Chest CT, axial plane, 120 kVp, kernel STANDARD. Slice 295/481 from the bottom of the scan; thickness 1.25 mm; image width 380 mm.
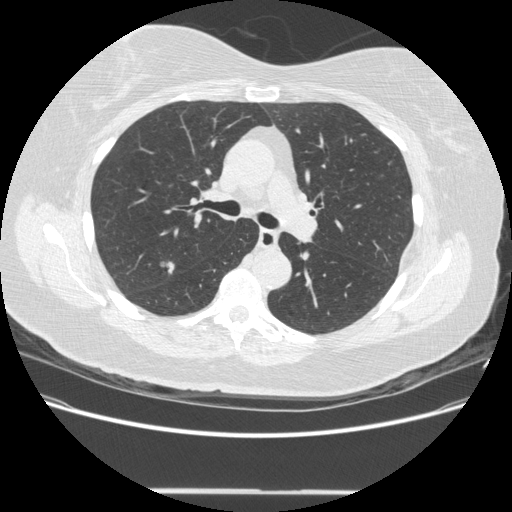
Pulmonary nodule at left=159, top=260, right=175, bottom=275 (box = the union of the readers' outlines on this slice), outlined by three of the four readers; longest diameter on this slice 12.8–13.3 mm across the three outlines. Ratings across the readers, for the whole nodule: texture 4/5 from all three readers; margin from 3/5 to 4/5 across the three readers; sphericity from 3/5 (ovoid) to 4/5 across the three readers; calcification absent from all three readers; internal structure soft tissue from all three readers; subtlety rated between 4 and 5 out of 5 by the three readers; malignancy likelihood 4–5/5 (the readers disagree). Scale key (1–5): texture non-solid→solid, margin indistinct→circumscribed, sphericity linear→round, subtlety extremely subtle→obvious, malignancy likelihood highly unlikely→highly suspicious of cancer. Box edges are in pixels from the top-left corner of the image.